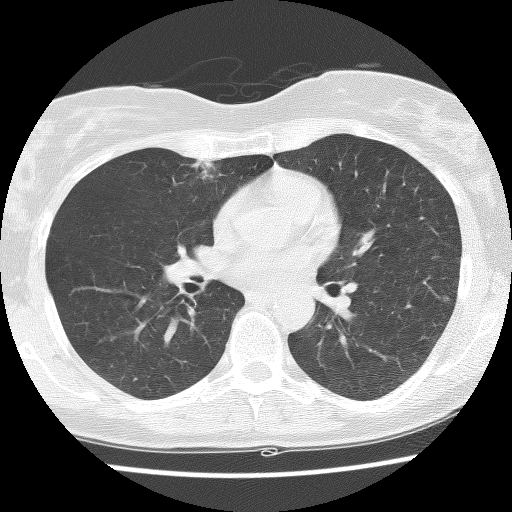
Axial slice 70 of 127 of a chest CT (slice 1 is the lowest), reconstructed with the BONE kernel at 140 kVp; 2.50 mm slice thickness and 300 mm image width.
Two pulmonary nodules on this slice, listed from the image's left to its right. (1) Pulmonary nodule at left=191, top=160, right=222, bottom=183 (box = that reader's outline on this slice), outlined by one of the four readers; longest diameter on this slice 18.3 mm. That reader's ratings, for the whole nodule: texture 3/5 (part-solid); margin 2/5; sphericity 2/5; calcification absent; internal structure soft tissue; subtlety 4/5; malignancy likelihood 2/5. (2) Pulmonary nodule at left=442, top=296, right=448, bottom=301 (box = that reader's outline on this slice), outlined by one of the four readers; longest diameter on this slice 4.2 mm. That reader's ratings, for the whole nodule: texture 4/5; margin 3/5; sphericity 3/5 (ovoid); calcification absent; internal structure soft tissue; subtlety 2/5; malignancy likelihood 2/5. Scale key (1–5): texture non-solid→solid, margin indistinct→circumscribed, sphericity linear→round, subtlety extremely subtle→obvious, malignancy likelihood highly unlikely→highly suspicious of cancer. Box edges are in pixels from the top-left corner of the image.